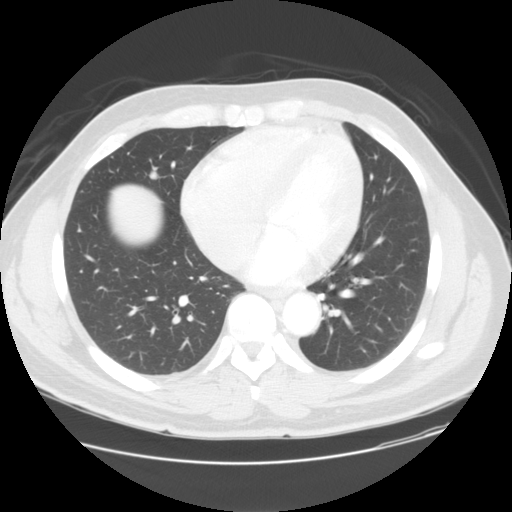
Axial chest CT slice 63 of 144 (counted from the lowest slice); 2.50 mm thick, image width 400 mm. Pulmonary nodule outlined by all four readers; box left=149, top=171, right=158, bottom=179 (the union of the readers' outlines on this slice); median longest diameter on this slice 6.9 mm (readers' outlines 6.3–7.8 mm). Ratings, median across the readers with their spread, for the whole nodule: texture 5/5 (solid), all four readers agreeing; margin 4.5/5 at the median of four readers, spread 4/5 to 5/5 (circumscribed); sphericity 4/5 at the median of four readers, spread 3/5 (ovoid) to 5/5 (round); calcification: absent (three), central calcification (one); internal structure soft tissue, all four readers agreeing; median subtlety 4.5/5 (readers ranged 4–5); median malignancy likelihood 2.5/5 (readers ranged 1–4). Scale key (1–5): texture non-solid→solid, margin indistinct→circumscribed, sphericity linear→round, subtlety extremely subtle→obvious, malignancy likelihood highly unlikely→highly suspicious of cancer. Box edges are in pixels from the top-left corner of the image.
Scan settings: 120 kVp, STANDARD reconstruction kernel.